Axial slice 59 of 376 of a chest CT (slice 1 is the lowest), reconstructed with the B30f kernel at 120 kVp; 0.75 mm slice thickness and 236 mm image width.
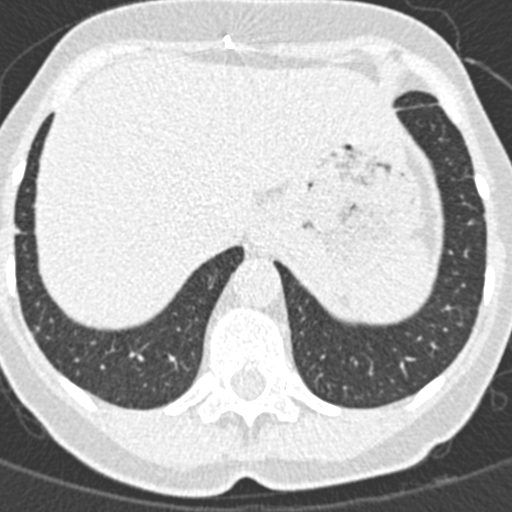
Pulmonary nodule, outlined by all four readers. Box on this slice left=12, top=226, right=21, bottom=234, the union of the readers' outlines on this slice; longest diameter on this slice 3.7 mm on average over the four outlines (3.3–4.2 mm). Ratings, by the readers' most common answer with dissent counted, for the whole nodule: texture 5/5 (solid) by three of four readers; the rest gave 4/5 (one); margin split among the readers: 4/5 (two), 5/5 (circumscribed) (two); sphericity split among the readers: 3/5 (ovoid) (two), 4/5 (two); calcification absent from all four readers; internal structure soft tissue, all four readers agreeing; subtlety 5/5 by three of four readers; the rest gave 3/5 (one); malignancy likelihood 3/5 by two of four readers; the rest gave 2/5 (one), 4/5 (one). Scale key (1–5): texture non-solid→solid, margin indistinct→circumscribed, sphericity linear→round, subtlety extremely subtle→obvious, malignancy likelihood highly unlikely→highly suspicious of cancer. Box edges are in pixels from the top-left corner of the image.